Chest CT, axial plane, 120 kVp, kernel B. Slice 153/263 from the bottom of the scan; thickness 2.00 mm; image width 340 mm.
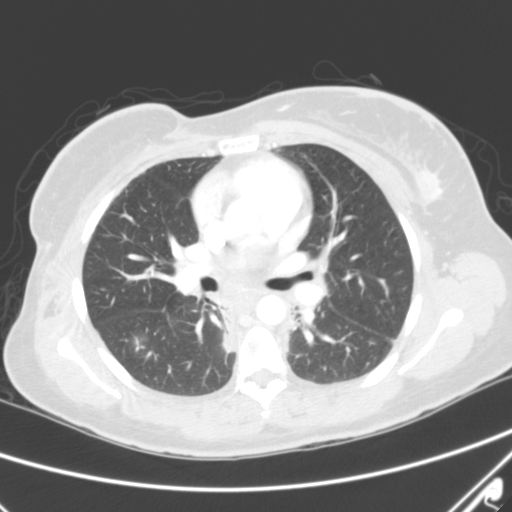
Pulmonary nodule at left=128, top=331, right=148, bottom=345 (box = the union of the readers' outlines on this slice), outlined two times (the source holds three more outlines, not used); longest diameter on this slice 11.8 mm on average over the two outlines (10.3–13.2 mm). The readers' prevailing ratings and who disagreed, for the whole nodule: texture split among the readers: 1/5 (non-solid) (one), 3/5 (part-solid) (one); margin split among the readers: 2/5 (one), 3/5 (one); sphericity split among the readers: 3/5 (ovoid) (one), 4/5 (one); calcification absent from both readers; internal structure soft tissue from both readers; subtlety 3/5, both readers agreeing; malignancy likelihood split among the readers: 2/5 (one), 4/5 (one). Scale key (1–5): texture non-solid→solid, margin indistinct→circumscribed, sphericity linear→round, subtlety extremely subtle→obvious, malignancy likelihood highly unlikely→highly suspicious of cancer. Box edges are in pixels from the top-left corner of the image.